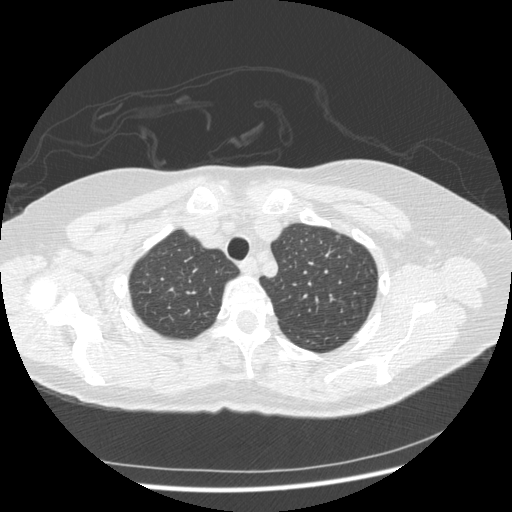
This is axial slice 365 of 436 (slice 1 is the lowest) of a chest CT; the image is 360 mm wide and the slice is 1.25 mm thick. Pulmonary nodule, outlined by one of the four readers. Box on this slice left=335, top=235, right=340, bottom=240, that reader's outline on this slice; longest diameter on this slice 4.5 mm. Ratings by that reader, for the whole nodule: texture 5/5 (solid); margin 4/5; sphericity 3/5 (ovoid); calcification absent; internal structure soft tissue; subtlety 4/5; malignancy likelihood 5/5. Scale key (1–5): texture non-solid→solid, margin indistinct→circumscribed, sphericity linear→round, subtlety extremely subtle→obvious, malignancy likelihood highly unlikely→highly suspicious of cancer. Box edges are in pixels from the top-left corner of the image.
Tube voltage 120 kVp; convolution kernel STANDARD.